Chest CT, axial plane, 120 kVp, kernel STANDARD. Slice 76/145 from the bottom of the scan; thickness 2.50 mm; image width 380 mm.
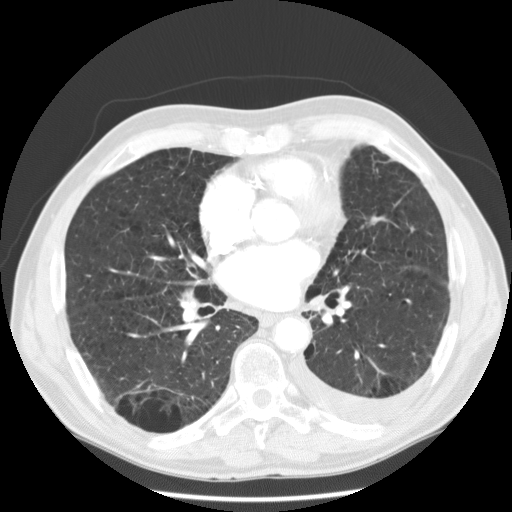
Pulmonary nodule at left=82, top=352, right=88, bottom=355 (box = that reader's outline on this slice), outlined by one of the four readers; longest diameter on this slice 4.7 mm. Ratings by that reader, for the whole nodule: texture 5/5 (solid); margin 5/5 (circumscribed); sphericity 4/5; calcification absent; internal structure soft tissue; subtlety 3/5; malignancy likelihood 2/5. Scale key (1–5): texture non-solid→solid, margin indistinct→circumscribed, sphericity linear→round, subtlety extremely subtle→obvious, malignancy likelihood highly unlikely→highly suspicious of cancer. Box edges are in pixels from the top-left corner of the image.